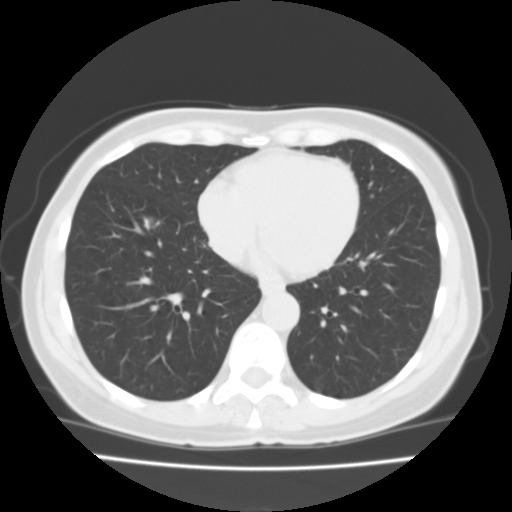
Axial slice 36 of 105 of a chest CT (slice 1 is the lowest), reconstructed with the FC01 kernel at 135 kVp; 3.00 mm slice thickness and 330 mm image width.
Pulmonary nodule at left=144, top=216, right=156, bottom=227 (box = the union of the readers' outlines on this slice), outlined by all four readers, three of them on this slice; median longest diameter on this slice 8.4 mm (readers' outlines 6.1–8.7 mm). Ratings, median across the readers with their spread, for the whole nodule: texture 5/5 (solid), all four readers agreeing; margin 4.5/5 at the median of four readers, spread 3/5 to 5/5 (circumscribed); median sphericity 5/5 (round) (readers ranged 4/5 to 5/5 (round)); calcification absent from all four readers; internal structure soft tissue from all four readers; subtlety 5/5 at the median of four readers, spread 3–5; median malignancy likelihood 4/5 (readers ranged 2–5). Scale key (1–5): texture non-solid→solid, margin indistinct→circumscribed, sphericity linear→round, subtlety extremely subtle→obvious, malignancy likelihood highly unlikely→highly suspicious of cancer. Box edges are in pixels from the top-left corner of the image.